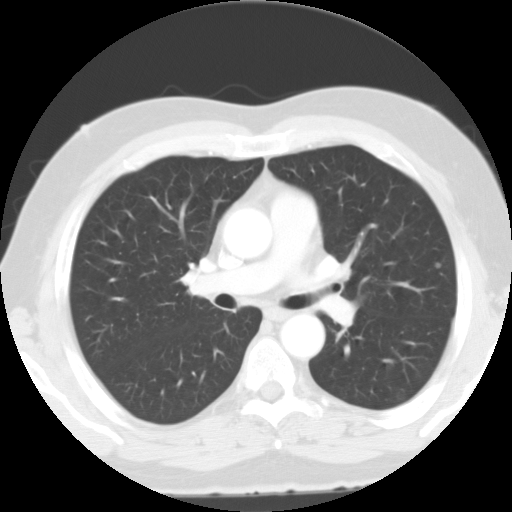
Axial slice 67 of 116 of a chest CT (slice 1 is the lowest), reconstructed with the FC01 kernel at 135 kVp; 3.00 mm slice thickness and 354 mm image width.
Pulmonary nodule outlined by two of the four readers; box left=436, top=263, right=441, bottom=268 (the union of the readers' outlines on this slice); median longest diameter on this slice 3.7 mm (readers' outlines 3.5–4.0 mm). Ratings, median across the readers with their spread, for the whole nodule: texture 5/5 (solid), both readers agreeing; margin 4.5/5 at the median of two readers, spread 4/5 to 5/5 (circumscribed); median sphericity 4/5 (readers ranged 3/5 (ovoid) to 5/5 (round)); calcification absent, both readers agreeing; internal structure soft tissue from both readers; median subtlety 3.5/5 (readers ranged 2–5); median malignancy likelihood 2/5 (readers ranged 1–3). Scale key (1–5): texture non-solid→solid, margin indistinct→circumscribed, sphericity linear→round, subtlety extremely subtle→obvious, malignancy likelihood highly unlikely→highly suspicious of cancer. Box edges are in pixels from the top-left corner of the image.